Chest CT, axial plane, 120 kVp, kernel D. Slice 125/300 from the bottom of the scan; thickness 1.00 mm; image width 381 mm.
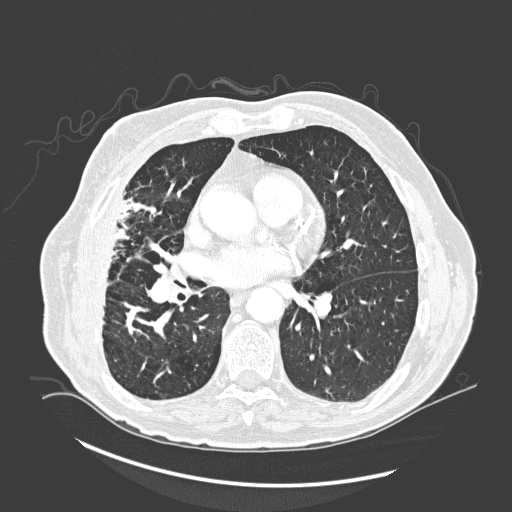
None of the four readers outlined a nodule of 3 mm or more on this slice.